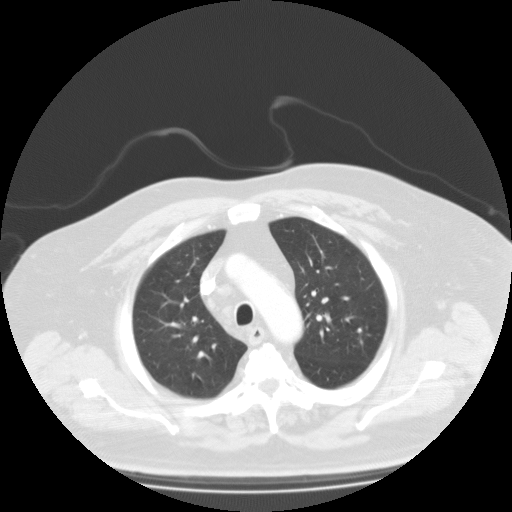
Axial chest CT slice 92 of 123 (counted from the lowest slice); tube voltage 135 kVp, convolution kernel FC01; slices 3.00 mm thick, image width 449 mm.
Pulmonary nodule outlined by two of the four readers; box left=357, top=328, right=362, bottom=333 (the union of the readers' outlines on this slice); longest diameter on this slice 3.2–5.1 mm across the two outlines. Ratings across the readers, for the whole nodule: texture 5/5 (solid), both readers agreeing; margin from 4/5 to 5/5 (circumscribed) across the two readers; sphericity from 3/5 (ovoid) to 4/5 across the two readers; calcification split among the readers: central calcification (one), absent (one); internal structure soft tissue from both readers; subtlety rated between 4 and 5 out of 5 by the two readers; malignancy likelihood 1–2/5 (the readers disagree). Scale key (1–5): texture non-solid→solid, margin indistinct→circumscribed, sphericity linear→round, subtlety extremely subtle→obvious, malignancy likelihood highly unlikely→highly suspicious of cancer. Box edges are in pixels from the top-left corner of the image.